Chest CT, axial plane, 120 kVp, kernel BONE. Slice 150/264 from the bottom of the scan; thickness 1.25 mm; image width 360 mm.
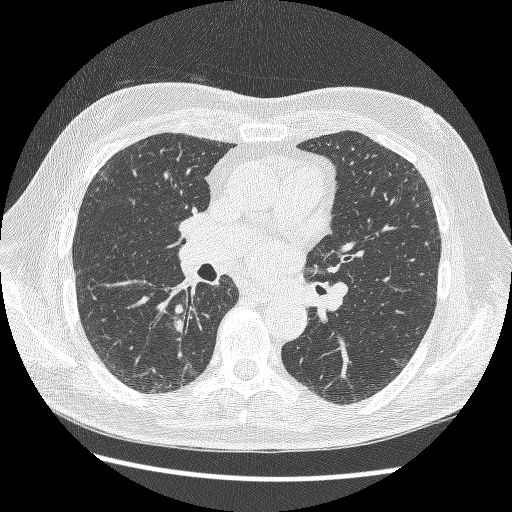
Pulmonary nodule at left=174, top=318, right=183, bottom=333 (box = the union of the readers' outlines on this slice), outlined by two of the four readers; longest diameter on this slice 9.9 mm on average over the two outlines (9.8–10.1 mm). The readers' prevailing ratings and who disagreed, for the whole nodule: texture split among the readers: 3/5 (part-solid) (one), 4/5 (one); margin 2/5, both readers agreeing; sphericity split among the readers: 2/5 (one), 3/5 (ovoid) (one); calcification absent from both readers; internal structure soft tissue, both readers agreeing; subtlety 2/5, both readers agreeing; malignancy likelihood 3/5, both readers agreeing. Scale key (1–5): texture non-solid→solid, margin indistinct→circumscribed, sphericity linear→round, subtlety extremely subtle→obvious, malignancy likelihood highly unlikely→highly suspicious of cancer. Box edges are in pixels from the top-left corner of the image.